Chest CT, axial plane, 120 kVp, kernel STANDARD. Slice 165/248 from the bottom of the scan; thickness 1.25 mm; image width 360 mm.
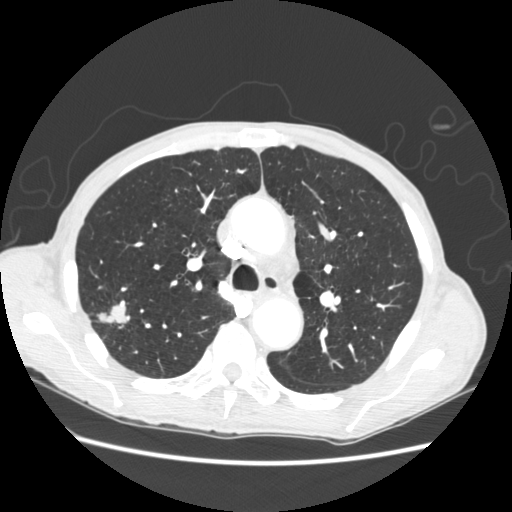
Pulmonary nodule outlined by all four readers; box left=95, top=299, right=131, bottom=325 (the union of the readers' outlines on this slice); median longest diameter on this slice 23.1 mm (readers' outlines 20.3–24.9 mm). Ratings, median across the readers with their spread, for the whole nodule: texture 5/5 (solid) from all four readers; median margin 4.5/5 (readers ranged 2/5 to 5/5 (circumscribed)); sphericity 3/5 (ovoid) at the median of four readers, spread 3/5 (ovoid) to 4/5; calcification absent from all four readers; internal structure soft tissue from all four readers; subtlety 5/5 from all four readers; malignancy likelihood 5/5 at the median of four readers, spread 3–5. Scale key (1–5): texture non-solid→solid, margin indistinct→circumscribed, sphericity linear→round, subtlety extremely subtle→obvious, malignancy likelihood highly unlikely→highly suspicious of cancer. Box edges are in pixels from the top-left corner of the image.